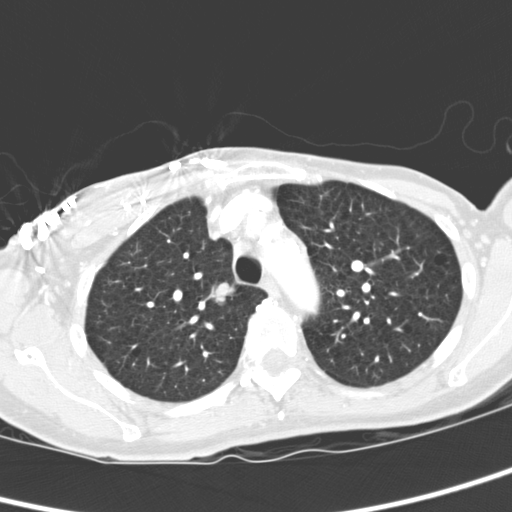
Axial chest CT slice 245 of 321 (counted from the lowest slice); tube voltage 120 kVp, convolution kernel D; slices 2.00 mm thick, image width 285 mm.
Pulmonary nodule outlined by all four readers; box left=212, top=281, right=235, bottom=306 (the union of the readers' outlines on this slice); median longest diameter on this slice 13.9 mm (readers' outlines 13.0–14.2 mm). Ratings, median across the readers with their spread, for the whole nodule: texture 5/5 (solid), all four readers agreeing; margin 5/5 (circumscribed) at the median of four readers, spread 4/5 to 5/5 (circumscribed); sphericity 5/5 (round) at the median of four readers, spread 4/5 to 5/5 (round); calcification absent, all four readers agreeing; internal structure soft tissue, all four readers agreeing; subtlety 5/5, all four readers agreeing; median malignancy likelihood 4.5/5 (readers ranged 3–5). Scale key (1–5): texture non-solid→solid, margin indistinct→circumscribed, sphericity linear→round, subtlety extremely subtle→obvious, malignancy likelihood highly unlikely→highly suspicious of cancer. Box edges are in pixels from the top-left corner of the image.